Axial chest CT slice 80 of 150 (counted from the lowest slice); tube voltage 120 kVp, convolution kernel LUNG; slices 2.50 mm thick, image width 400 mm.
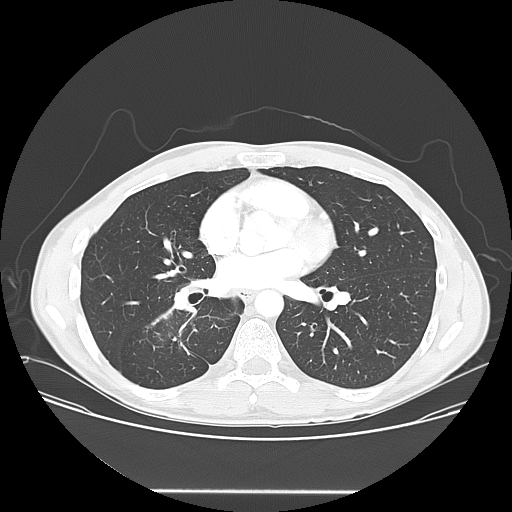
Pulmonary nodule, outlined by all four readers, two of them on this slice. Box on this slice left=309, top=323, right=318, bottom=332, the union of the readers' outlines on this slice; longest diameter on this slice 7.0 mm on average over the two outlines (5.0–8.9 mm). Ratings, by the readers' most common answer with dissent counted, for the whole nodule: texture 5/5 (solid) by three of four readers; the rest gave 4/5 (one); margin split among the readers: 4/5 (two), 5/5 (circumscribed) (two); sphericity 4/5 by two of four readers; the rest gave 3/5 (ovoid) (one), 5/5 (round) (one); calcification absent, all four readers agreeing; internal structure soft tissue, all four readers agreeing; subtlety 5/5 by three of four readers; the rest gave 3/5 (one); malignancy likelihood split among the readers: 2/5 (one), 3/5 (one), 4/5 (one), 5/5 (one). Scale key (1–5): texture non-solid→solid, margin indistinct→circumscribed, sphericity linear→round, subtlety extremely subtle→obvious, malignancy likelihood highly unlikely→highly suspicious of cancer. Box edges are in pixels from the top-left corner of the image.